Axial chest CT slice 71 of 133 (counted from the lowest slice); tube voltage 120 kVp, convolution kernel LUNG; slices 2.50 mm thick, image width 400 mm.
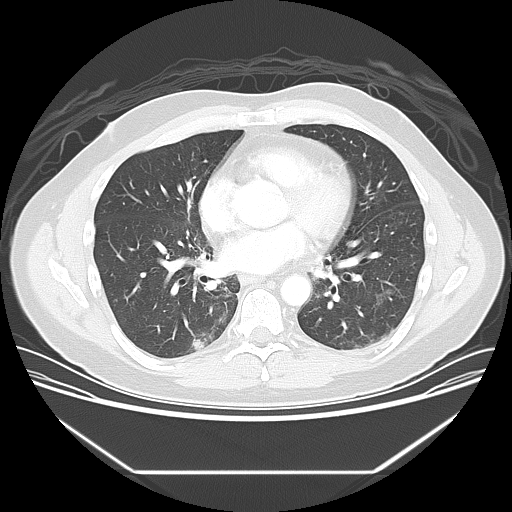
Pulmonary nodule, outlined by three of the four readers. Box on this slice left=191, top=338, right=206, bottom=350, the union of the readers' outlines on this slice; longest diameter on this slice 10.5 mm on average over the three outlines (9.7–12.0 mm). Ratings, by the readers' most common answer with dissent counted, for the whole nodule: texture split among the readers: 3/5 (part-solid) (one), 4/5 (one), 5/5 (solid) (one); margin 2/5 by two of three readers; the rest gave 4/5 (one); most readers (two of three) put sphericity at 3/5 (ovoid), others 4/5 (one); calcification absent from all three readers; internal structure soft tissue from all three readers; subtlety 4/5 by two of three readers; the rest gave 5/5 (one); most readers (two of three) put malignancy likelihood at 4/5, others 3/5 (one). Scale key (1–5): texture non-solid→solid, margin indistinct→circumscribed, sphericity linear→round, subtlety extremely subtle→obvious, malignancy likelihood highly unlikely→highly suspicious of cancer. Box edges are in pixels from the top-left corner of the image.